Axial chest CT slice 338 of 497 (counted from the lowest slice); tube voltage 120 kVp, convolution kernel STANDARD; slices 1.25 mm thick, image width 360 mm.
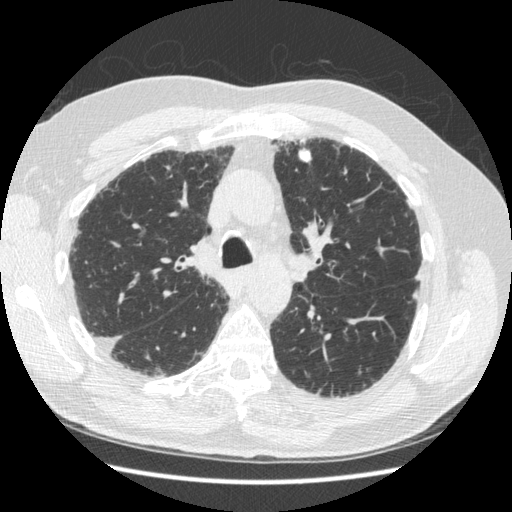
Pulmonary nodule outlined by all four readers; box left=298, top=148, right=312, bottom=164 (the union of the readers' outlines on this slice); longest diameter on this slice 11.7 mm on average over the four outlines (10.7–12.3 mm). The readers' prevailing ratings and who disagreed, for the whole nodule: texture 5/5 (solid), all four readers agreeing; most readers (three of four) put margin at 5/5 (circumscribed), others 3/5 (one); sphericity 5/5 (round) by two of four readers; the rest gave 2/5 (one), 4/5 (one); calcification solid calcification from all four readers; internal structure soft tissue, all four readers agreeing; subtlety 5/5, all four readers agreeing; malignancy likelihood 1/5, all four readers agreeing. Scale key (1–5): texture non-solid→solid, margin indistinct→circumscribed, sphericity linear→round, subtlety extremely subtle→obvious, malignancy likelihood highly unlikely→highly suspicious of cancer. Box edges are in pixels from the top-left corner of the image.